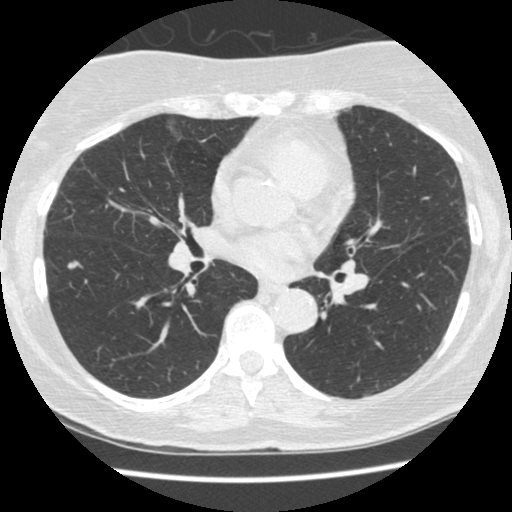
One axial slice (246 of 481, counting up from the lowest) of a chest CT acquired at 120 kVp with the STANDARD kernel; the image is 310 mm wide and the slice is 1.25 mm thick.
Pulmonary nodule, outlined by three of the four readers. Box on this slice left=66, top=261, right=81, bottom=269, the union of the readers' outlines on this slice; median longest diameter on this slice 7.9 mm (readers' outlines 7.8–7.9 mm). Ratings, median across the readers with their spread, for the whole nodule: texture 5/5 (solid) from all three readers; median margin 4/5 (readers ranged 4/5 to 5/5 (circumscribed)); sphericity 3/5 (ovoid) at the median of three readers, spread 3/5 (ovoid) to 4/5; calcification absent, all three readers agreeing; internal structure soft tissue, all three readers agreeing; subtlety 4/5, all three readers agreeing; malignancy likelihood 3/5 from all three readers. Scale key (1–5): texture non-solid→solid, margin indistinct→circumscribed, sphericity linear→round, subtlety extremely subtle→obvious, malignancy likelihood highly unlikely→highly suspicious of cancer. Box edges are in pixels from the top-left corner of the image.